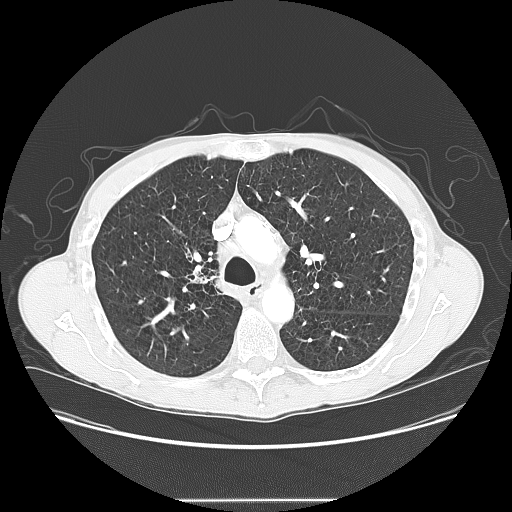
Axial chest CT slice 102 of 145 (counted from the lowest slice); 2.50 mm thick, image width 400 mm. Pulmonary nodule, outlined by all four readers, one of them on this slice. Box on this slice left=181, top=265, right=216, bottom=293, the one reader's outline on this slice; longest diameter on this slice 30.1 mm. Median ratings and the readers' spread, for the whole nodule: median texture 5/5 (solid) (readers ranged 4/5 to 5/5 (solid)); margin 3/5 at the median of four readers, spread 2/5 to 4/5; median sphericity 4/5 (readers ranged 3/5 (ovoid) to 5/5 (round)); calcification absent, all four readers agreeing; internal structure soft tissue, all four readers agreeing; subtlety 5/5 from all four readers; malignancy likelihood 5/5 at the median of four readers, spread 4–5. Scale key (1–5): texture non-solid→solid, margin indistinct→circumscribed, sphericity linear→round, subtlety extremely subtle→obvious, malignancy likelihood highly unlikely→highly suspicious of cancer. Box edges are in pixels from the top-left corner of the image.
Acquired at 120 kVp and reconstructed with the LUNG kernel.